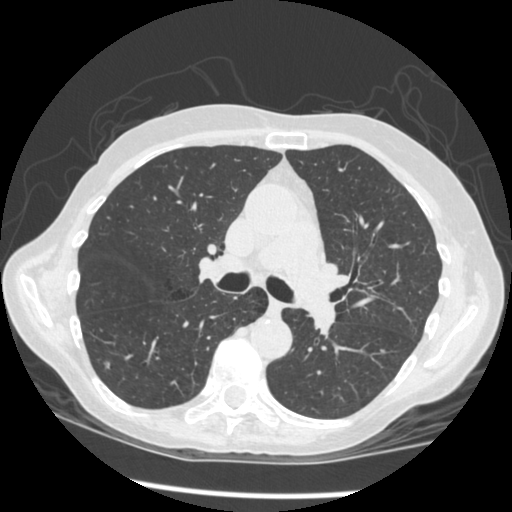
Axial chest CT slice 275 of 461 (counted from the lowest slice); tube voltage 120 kVp, convolution kernel STANDARD; slices 1.25 mm thick, image width 330 mm.
Pulmonary nodule at left=104, top=361, right=111, bottom=370 (box = the union of the readers' outlines on this slice), outlined by three of the four readers; longest diameter on this slice 5.0–6.3 mm across the three outlines. Ratings across the readers, for the whole nodule: texture from 4/5 to 5/5 (solid) across the three readers; margin from 3/5 to 5/5 (circumscribed) across the three readers; sphericity from 4/5 to 5/5 (round) across the three readers; calcification absent, all three readers agreeing; internal structure soft tissue from all three readers; subtlety 2–4/5 (the readers disagree); malignancy likelihood from 2/5 to 4/5 across the three readers. Scale key (1–5): texture non-solid→solid, margin indistinct→circumscribed, sphericity linear→round, subtlety extremely subtle→obvious, malignancy likelihood highly unlikely→highly suspicious of cancer. Box edges are in pixels from the top-left corner of the image.